One axial slice (61 of 133, counting up from the lowest) of a chest CT acquired at 120 kVp with the STANDARD kernel; the image is 400 mm wide and the slice is 2.50 mm thick.
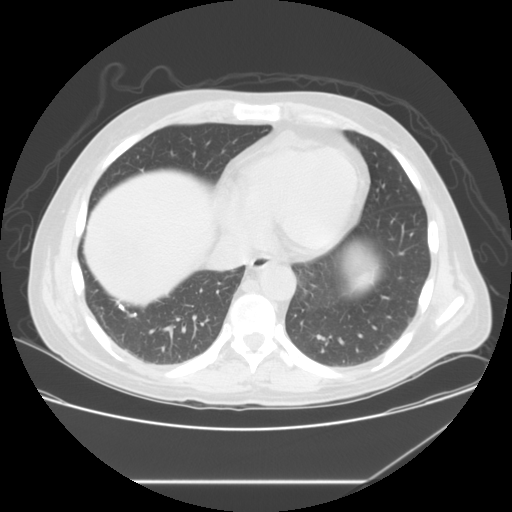
Pulmonary nodule, outlined by one of the four readers. Box on this slice left=119, top=304, right=124, bottom=310, that reader's outline on this slice; longest diameter on this slice 5.2 mm. Ratings by that reader, for the whole nodule: texture 5/5 (solid); margin 5/5 (circumscribed); sphericity 2/5; calcification solid calcification; internal structure soft tissue; subtlety 2/5; malignancy likelihood 1/5. Scale key (1–5): texture non-solid→solid, margin indistinct→circumscribed, sphericity linear→round, subtlety extremely subtle→obvious, malignancy likelihood highly unlikely→highly suspicious of cancer. Box edges are in pixels from the top-left corner of the image.